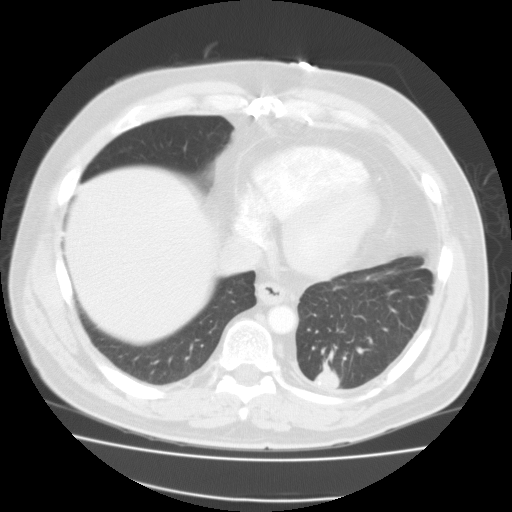
Slice 44/115 of a chest CT, counting up from the lowest; image width 400 mm, slice thickness 3.00 mm. Pulmonary nodule at left=313, top=359, right=341, bottom=388 (box = the union of the readers' outlines on this slice), outlined by all four readers; longest diameter on this slice 22.3 mm on average over the four outlines (19.0–24.9 mm). Ratings, by the readers' most common answer with dissent counted, for the whole nodule: most readers (three of four) put texture at 5/5 (solid), others 4/5 (one); most readers (three of four) put margin at 4/5, others 2/5 (one); sphericity 4/5 by two of four readers; the rest gave 2/5 (one), 3/5 (ovoid) (one); calcification split among the readers: non-central calcification (two), absent (two); internal structure soft tissue, all four readers agreeing; subtlety 5/5, all four readers agreeing; malignancy likelihood 3/5 by two of four readers; the rest gave 2/5 (one), 5/5 (one). Scale key (1–5): texture non-solid→solid, margin indistinct→circumscribed, sphericity linear→round, subtlety extremely subtle→obvious, malignancy likelihood highly unlikely→highly suspicious of cancer. Box edges are in pixels from the top-left corner of the image.
Scan settings: 135 kVp, FC01 reconstruction kernel.